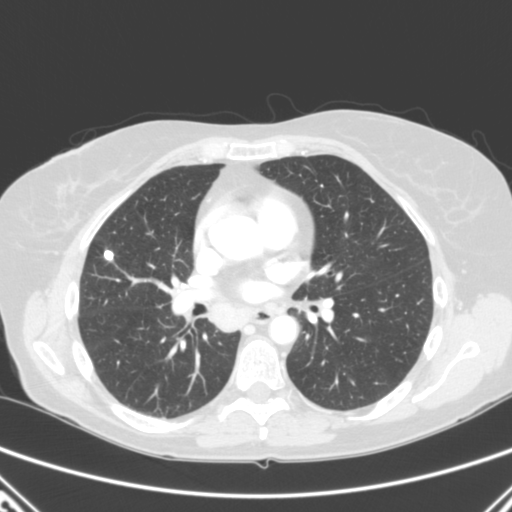
Axial chest CT slice 147 of 280 (counted from the lowest slice); 2.00 mm thick, image width 346 mm. Pulmonary nodule, outlined by all four readers. Box on this slice left=103, top=250, right=114, bottom=261, the union of the readers' outlines on this slice; longest diameter on this slice 8.7 mm on average over the four outlines (8.1–9.6 mm). Ratings, by the readers' most common answer with dissent counted, for the whole nodule: texture 5/5 (solid), all four readers agreeing; margin split among the readers: 4/5 (two), 5/5 (circumscribed) (two); sphericity 4/5 by two of four readers; the rest gave 3/5 (ovoid) (one), 5/5 (round) (one); calcification solid calcification by three of four readers, central calcification (one); internal structure soft tissue from all four readers; subtlety 5/5 from all four readers; malignancy likelihood 1/5 from all four readers. Scale key (1–5): texture non-solid→solid, margin indistinct→circumscribed, sphericity linear→round, subtlety extremely subtle→obvious, malignancy likelihood highly unlikely→highly suspicious of cancer. Box edges are in pixels from the top-left corner of the image.
Scan settings: 120 kVp, B reconstruction kernel.